Chest CT, axial plane, 120 kVp, kernel B30f. Slice 235/441 from the bottom of the scan; thickness 0.75 mm; image width 266 mm.
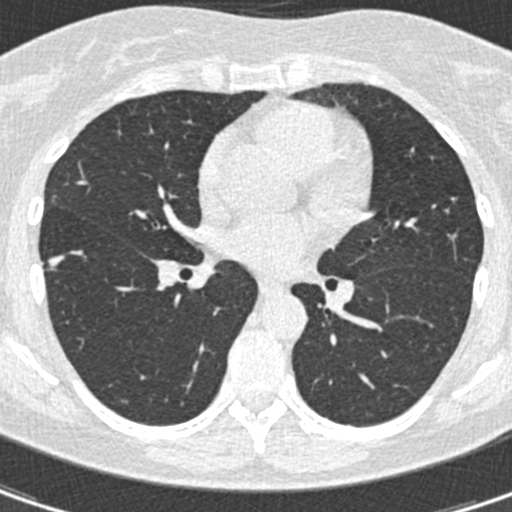
Pulmonary nodule outlined by three of the four readers; box left=47, top=255, right=64, bottom=271 (the union of the readers' outlines on this slice); median longest diameter on this slice 9.1 mm (readers' outlines 8.6–10.1 mm). Ratings, median across the readers with their spread, for the whole nodule: texture 5/5 (solid) at the median of three readers, spread 4/5 to 5/5 (solid); margin 4/5 at the median of three readers, spread 4/5 to 5/5 (circumscribed); sphericity 4/5 at the median of three readers, spread 4/5 to 5/5 (round); calcification: absent (two), solid calcification (one); internal structure soft tissue from all three readers; median subtlety 4/5 (readers ranged 4–5); median malignancy likelihood 1/5 (readers ranged 1–3). Scale key (1–5): texture non-solid→solid, margin indistinct→circumscribed, sphericity linear→round, subtlety extremely subtle→obvious, malignancy likelihood highly unlikely→highly suspicious of cancer. Box edges are in pixels from the top-left corner of the image.